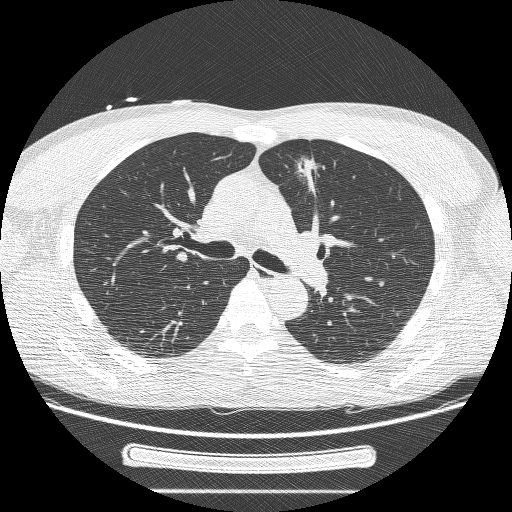
Axial chest CT slice 153 of 244 (counted from the lowest slice); 1.25 mm thick, image width 373 mm. Pulmonary nodule, outlined by three of the four readers. Box on this slice left=294, top=156, right=321, bottom=190, the union of the readers' outlines on this slice; median longest diameter on this slice 20.9 mm (readers' outlines 18.4–25.8 mm). Median ratings and the readers' spread, for the whole nodule: texture 5/5 (solid) at the median of three readers, spread 3/5 (part-solid) to 5/5 (solid); margin 2/5 at the median of three readers, spread 1/5 (indistinct) to 3/5; sphericity 3/5 (ovoid) at the median of three readers, spread 2/5 to 4/5; calcification absent, all three readers agreeing; internal structure soft tissue, all three readers agreeing; subtlety 5/5 from all three readers; malignancy likelihood 5/5 at the median of three readers, spread 3–5. Scale key (1–5): texture non-solid→solid, margin indistinct→circumscribed, sphericity linear→round, subtlety extremely subtle→obvious, malignancy likelihood highly unlikely→highly suspicious of cancer. Box edges are in pixels from the top-left corner of the image.
Scan settings: 120 kVp, BONE reconstruction kernel.